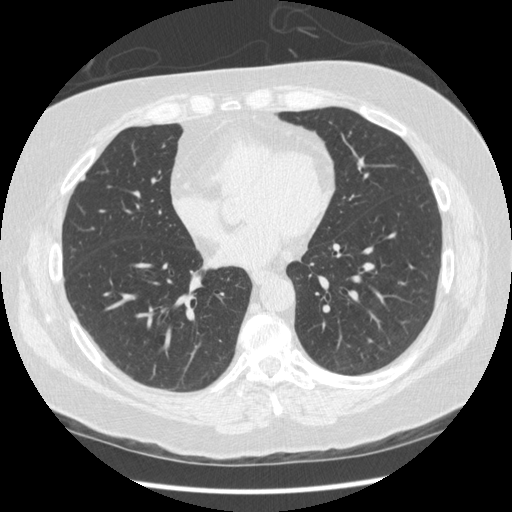
Axial chest CT slice 171 of 436 (counted from the lowest slice); tube voltage 120 kVp, convolution kernel STANDARD; slices 1.25 mm thick, image width 360 mm.
Pulmonary nodule, outlined by three of the four readers. Box on this slice left=79, top=175, right=86, bottom=182, the union of the readers' outlines on this slice; median longest diameter on this slice 5.5 mm (readers' outlines 3.5–7.0 mm). Median ratings and the readers' spread, for the whole nodule: texture 5/5 (solid) from all three readers; margin 5/5 (circumscribed) at the median of three readers, spread 4/5 to 5/5 (circumscribed); sphericity 3/5 (ovoid) at the median of three readers, spread 2/5 to 4/5; calcification absent from all three readers; internal structure soft tissue from all three readers; subtlety 5/5 at the median of three readers, spread 3–5; malignancy likelihood 2/5 from all three readers. Scale key (1–5): texture non-solid→solid, margin indistinct→circumscribed, sphericity linear→round, subtlety extremely subtle→obvious, malignancy likelihood highly unlikely→highly suspicious of cancer. Box edges are in pixels from the top-left corner of the image.